Axial slice 88 of 241 of a chest CT (slice 1 is the lowest), reconstructed with the STANDARD kernel at 120 kVp; 1.25 mm slice thickness and 350 mm image width.
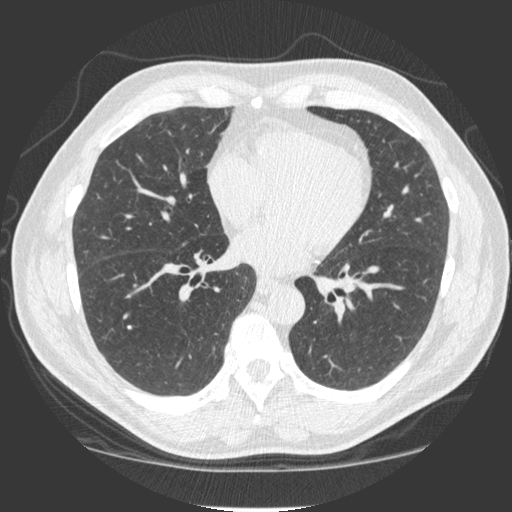
Pulmonary nodule outlined by one of the four readers; box left=128, top=326, right=131, bottom=329 (that reader's outline on this slice); longest diameter on this slice 2.9 mm. Ratings by that reader, for the whole nodule: texture 5/5 (solid); margin 5/5 (circumscribed); sphericity 4/5; calcification solid calcification; internal structure soft tissue; subtlety 5/5; malignancy likelihood 1/5. Scale key (1–5): texture non-solid→solid, margin indistinct→circumscribed, sphericity linear→round, subtlety extremely subtle→obvious, malignancy likelihood highly unlikely→highly suspicious of cancer. Box edges are in pixels from the top-left corner of the image.